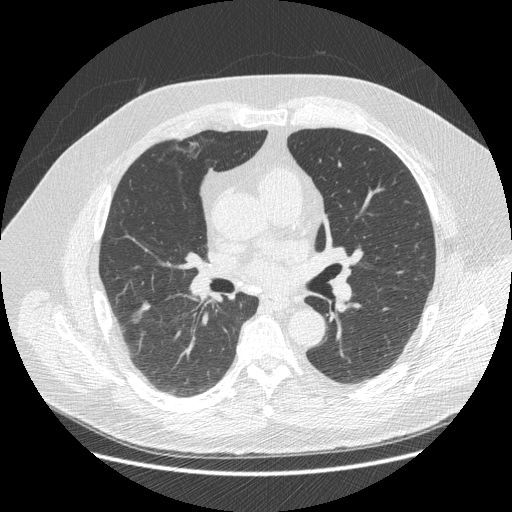
Axial chest CT slice 277 of 477 (counted from the lowest slice); 1.25 mm thick, image width 400 mm. Pulmonary nodule, outlined by all four readers. Box on this slice left=131, top=301, right=152, bottom=324, the union of the readers' outlines on this slice; longest diameter on this slice 13.1 mm on average over the four outlines (6.1–20.6 mm). Ratings, by the readers' most common answer with dissent counted, for the whole nodule: texture 4/5 by two of four readers; the rest gave 1/5 (non-solid) (one), 5/5 (solid) (one); margin split among the readers: 2/5 (one), 3/5 (one), 4/5 (one), 5/5 (circumscribed) (one); sphericity 2/5 by two of four readers; the rest gave 3/5 (ovoid) (one), 4/5 (one); calcification absent from all four readers; internal structure soft tissue, all four readers agreeing; subtlety 5/5 by two of four readers; the rest gave 3/5 (one), 4/5 (one); malignancy likelihood 4/5 by two of four readers; the rest gave 2/5 (one), 3/5 (one). Scale key (1–5): texture non-solid→solid, margin indistinct→circumscribed, sphericity linear→round, subtlety extremely subtle→obvious, malignancy likelihood highly unlikely→highly suspicious of cancer. Box edges are in pixels from the top-left corner of the image.
Tube voltage 120 kVp; convolution kernel STANDARD.